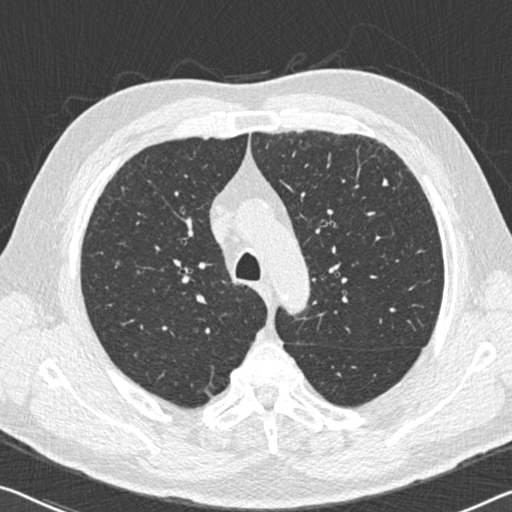
One axial slice (420 of 536, counting up from the lowest) of a chest CT acquired at 120 kVp with the B30f kernel; the image is 336 mm wide and the slice is 0.75 mm thick.
Pulmonary nodule outlined by three of the four readers; box left=382, top=176, right=389, bottom=186 (the union of the readers' outlines on this slice); median longest diameter on this slice 5.9 mm (readers' outlines 5.9–7.7 mm). Median ratings and the readers' spread, for the whole nodule: texture 5/5 (solid), all three readers agreeing; margin 5/5 (circumscribed) at the median of three readers, spread 4/5 to 5/5 (circumscribed); sphericity 2/5 at the median of three readers, spread 2/5 to 3/5 (ovoid); calcification: absent (two), non-central calcification (one); internal structure soft tissue from all three readers; median subtlety 3/5 (readers ranged 2–5); median malignancy likelihood 2/5 (readers ranged 2–3). Scale key (1–5): texture non-solid→solid, margin indistinct→circumscribed, sphericity linear→round, subtlety extremely subtle→obvious, malignancy likelihood highly unlikely→highly suspicious of cancer. Box edges are in pixels from the top-left corner of the image.